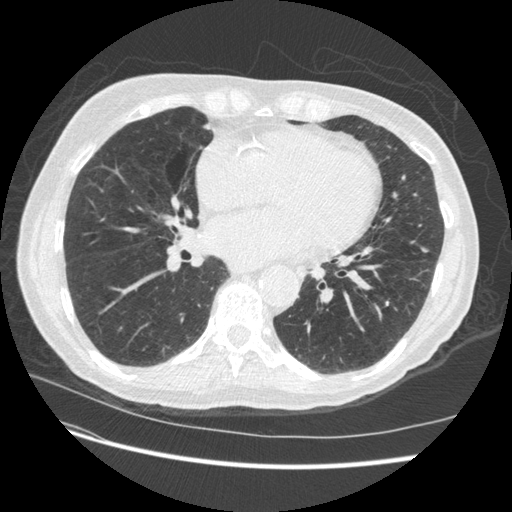
One axial slice (203 of 509, counting up from the lowest) of a chest CT acquired at 120 kVp with the STANDARD kernel; the image is 360 mm wide and the slice is 1.25 mm thick.
Pulmonary nodule, outlined by three of the four readers. Box on this slice left=420, top=246, right=430, bottom=254, the union of the readers' outlines on this slice; longest diameter on this slice 6.0 mm on average over the three outlines (3.8–7.6 mm). Ratings, by the readers' most common answer with dissent counted, for the whole nodule: texture 5/5 (solid), all three readers agreeing; margin 4/5, all three readers agreeing; sphericity 4/5 by two of three readers; the rest gave 3/5 (ovoid) (one); calcification absent from all three readers; internal structure soft tissue, all three readers agreeing; subtlety 4/5 by two of three readers; the rest gave 5/5 (one); malignancy likelihood split among the readers: 2/5 (one), 3/5 (one), 5/5 (one). Scale key (1–5): texture non-solid→solid, margin indistinct→circumscribed, sphericity linear→round, subtlety extremely subtle→obvious, malignancy likelihood highly unlikely→highly suspicious of cancer. Box edges are in pixels from the top-left corner of the image.